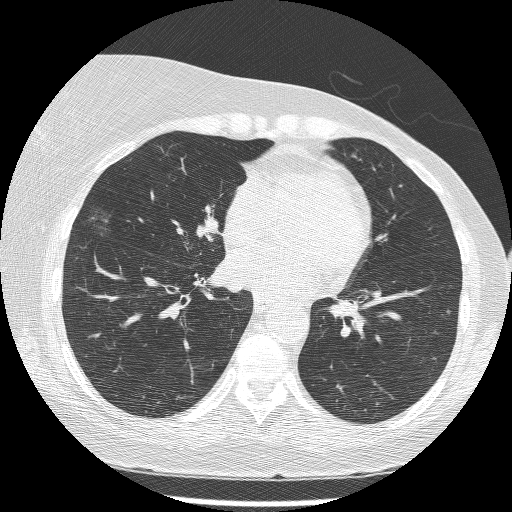
Axial slice 80 of 209 of a chest CT (slice 1 is the lowest), reconstructed with the BONE kernel at 120 kVp; 1.25 mm slice thickness and 316 mm image width.
Three pulmonary nodules are outlined on this slice; from the image's left to its right: (1) Pulmonary nodule outlined by three of the four readers, two of them on this slice; box left=85, top=204, right=112, bottom=236 (the union of the readers' outlines on this slice); longest diameter on this slice 21.1 mm on average over the two outlines (20.7–21.5 mm). The readers' prevailing ratings and who disagreed, for the whole nodule: texture 1/5 (non-solid) from all three readers; margin 1/5 (indistinct), all three readers agreeing; most readers (two of three) put sphericity at 4/5, others 3/5 (ovoid) (one); calcification absent, all three readers agreeing; internal structure soft tissue, all three readers agreeing; subtlety split among the readers: 1/5 (one), 2/5 (one), 3/5 (one); malignancy likelihood split among the readers: 3/5 (one), 4/5 (one), 5/5 (one). (2) Pulmonary nodule at left=196, top=215, right=219, bottom=242 (box = the union of the readers' outlines on this slice), outlined by three of the four readers; median longest diameter on this slice 16.5 mm (readers' outlines 14.9–16.8 mm). Median ratings and the readers' spread, for the whole nodule: texture 5/5 (solid) from all three readers; median margin 5/5 (circumscribed) (readers ranged 4/5 to 5/5 (circumscribed)); sphericity 4/5 at the median of three readers, spread 3/5 (ovoid) to 4/5; calcification absent from all three readers; internal structure soft tissue, all three readers agreeing; subtlety 5/5 from all three readers; malignancy likelihood 5/5, all three readers agreeing. (3) Pulmonary nodule, outlined by one of the four readers. Box on this slice left=350, top=152, right=357, bottom=158, that reader's outline on this slice; longest diameter on this slice 5.0 mm. Ratings by that reader, for the whole nodule: texture 3/5 (part-solid); margin 1/5 (indistinct); sphericity 3/5 (ovoid); calcification absent; internal structure soft tissue; subtlety 3/5; malignancy likelihood 3/5. Scale key (1–5): texture non-solid→solid, margin indistinct→circumscribed, sphericity linear→round, subtlety extremely subtle→obvious, malignancy likelihood highly unlikely→highly suspicious of cancer. Box edges are in pixels from the top-left corner of the image.